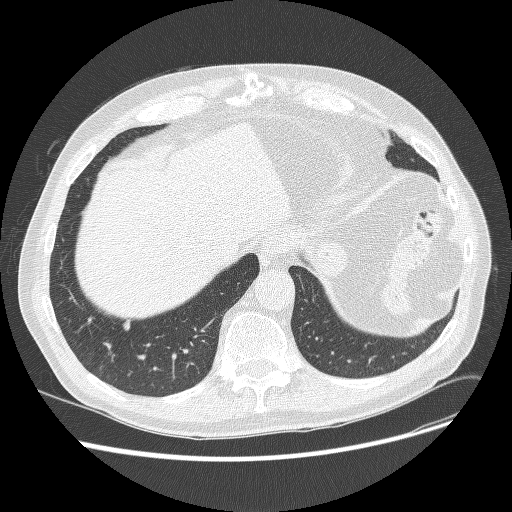
Slice 79/268 of a chest CT, counting up from the lowest; image width 380 mm, slice thickness 1.25 mm. Pulmonary nodule, outlined by all four readers. Box on this slice left=122, top=319, right=131, bottom=331, the union of the readers' outlines on this slice; the four outlines give a longest diameter on this slice between 7.6 and 9.4 mm. The readers' ratings, as ranges where they differ, for the whole nodule: texture from 4/5 to 5/5 (solid) across the four readers; margin from 4/5 to 5/5 (circumscribed) across the four readers; sphericity from 3/5 (ovoid) to 4/5 across the four readers; calcification absent from all four readers; internal structure soft tissue, all four readers agreeing; subtlety from 3/5 to 4/5 across the four readers; malignancy likelihood rated between 2 and 4 out of 5 by the four readers. Scale key (1–5): texture non-solid→solid, margin indistinct→circumscribed, sphericity linear→round, subtlety extremely subtle→obvious, malignancy likelihood highly unlikely→highly suspicious of cancer. Box edges are in pixels from the top-left corner of the image.
Tube voltage 120 kVp; convolution kernel BONE.